Axial slice 233 of 347 of a chest CT (slice 1 is the lowest), reconstructed with the B45f kernel at 120 kVp; 1.00 mm slice thickness and 320 mm image width.
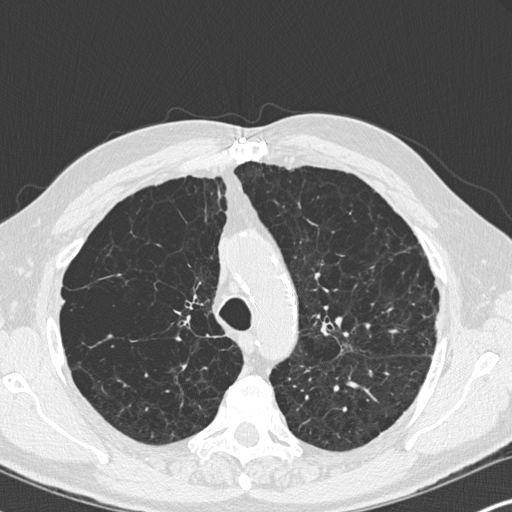
Pulmonary nodule, outlined by all four readers. Box on this slice left=368, top=370, right=374, bottom=378, the union of the readers' outlines on this slice; median longest diameter on this slice 4.1 mm (readers' outlines 3.6–5.6 mm). Ratings, median across the readers with their spread, for the whole nodule: texture 5/5 (solid) from all four readers; margin 5/5 (circumscribed) at the median of four readers, spread 4/5 to 5/5 (circumscribed); sphericity 3.5/5 at the median of four readers, spread 2/5 to 4/5; calcification absent, all four readers agreeing; internal structure soft tissue, all four readers agreeing; median subtlety 3.5/5 (readers ranged 3–5); median malignancy likelihood 3/5 (readers ranged 2–3). Scale key (1–5): texture non-solid→solid, margin indistinct→circumscribed, sphericity linear→round, subtlety extremely subtle→obvious, malignancy likelihood highly unlikely→highly suspicious of cancer. Box edges are in pixels from the top-left corner of the image.